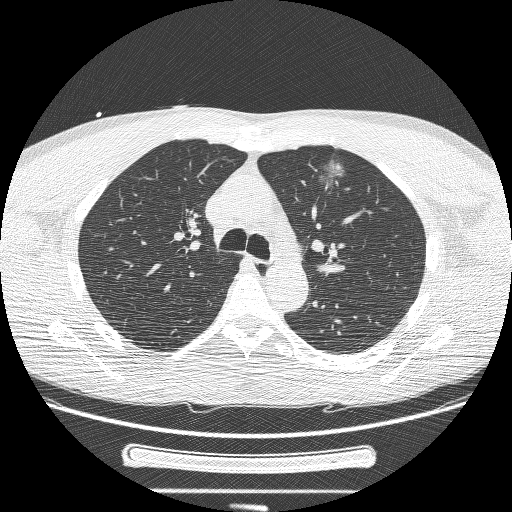
This is axial slice 166 of 244 (slice 1 is the lowest) of a chest CT; the image is 373 mm wide and the slice is 1.25 mm thick. Pulmonary nodule, outlined by three of the four readers, two of them on this slice. Box on this slice left=317, top=158, right=347, bottom=193, the union of the readers' outlines on this slice; the two outlines give a longest diameter on this slice between 20.6 and 26.3 mm. Ratings across the readers, for the whole nodule: texture from 3/5 (part-solid) to 5/5 (solid) across the three readers; margin from 1/5 (indistinct) to 3/5 across the three readers; sphericity from 2/5 to 4/5 across the three readers; calcification absent, all three readers agreeing; internal structure soft tissue from all three readers; subtlety 5/5 from all three readers; malignancy likelihood rated between 3 and 5 out of 5 by the three readers. Scale key (1–5): texture non-solid→solid, margin indistinct→circumscribed, sphericity linear→round, subtlety extremely subtle→obvious, malignancy likelihood highly unlikely→highly suspicious of cancer. Box edges are in pixels from the top-left corner of the image.
Scan settings: 120 kVp, BONE reconstruction kernel.